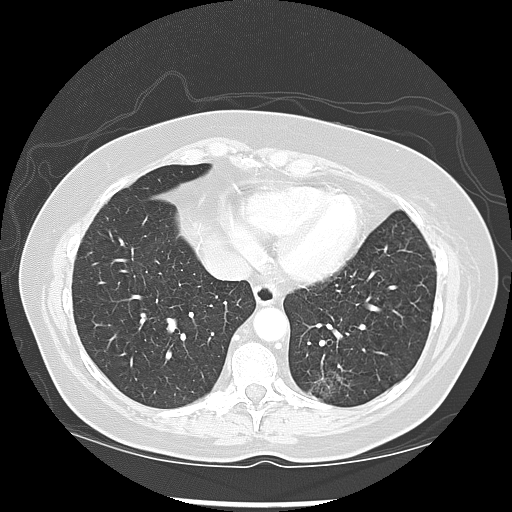
Axial chest CT slice 50 of 133 (counted from the lowest slice); 2.50 mm thick, image width 360 mm. This slice carries no reader outline of a nodule 3 mm or larger.
Tube voltage 120 kVp; convolution kernel LUNG.